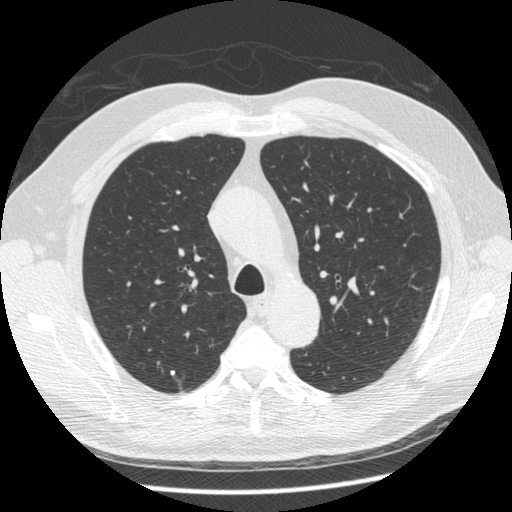
This is axial slice 373 of 519 (slice 1 is the lowest) of a chest CT; the image is 360 mm wide and the slice is 1.25 mm thick. Pulmonary nodule at left=171, top=371, right=175, bottom=375 (box = that reader's outline on this slice), outlined by one of the four readers; longest diameter on this slice 4.0 mm. Ratings by that reader, for the whole nodule: texture 5/5 (solid); margin 5/5 (circumscribed); sphericity 5/5 (round); calcification solid calcification; internal structure soft tissue; subtlety 4/5; malignancy likelihood 1/5. Scale key (1–5): texture non-solid→solid, margin indistinct→circumscribed, sphericity linear→round, subtlety extremely subtle→obvious, malignancy likelihood highly unlikely→highly suspicious of cancer. Box edges are in pixels from the top-left corner of the image.
Tube voltage 120 kVp; convolution kernel STANDARD.